Chest CT, axial plane, 120 kVp, kernel STANDARD. Slice 299/413 from the bottom of the scan; thickness 1.25 mm; image width 320 mm.
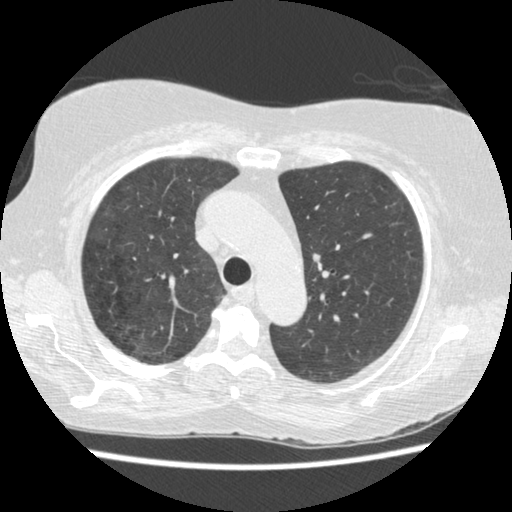
Pulmonary nodule outlined by two of the four readers, one of them on this slice; box left=311, top=254, right=321, bottom=261 (the one reader's outline on this slice); longest diameter on this slice 7.1 mm. The readers' prevailing ratings and who disagreed, for the whole nodule: texture 5/5 (solid) from both readers; margin split among the readers: 3/5 (one), 5/5 (circumscribed) (one); sphericity split among the readers: 4/5 (one), 5/5 (round) (one); calcification absent, both readers agreeing; internal structure soft tissue from both readers; subtlety split among the readers: 2/5 (one), 3/5 (one); malignancy likelihood split among the readers: 3/5 (one), 4/5 (one). Scale key (1–5): texture non-solid→solid, margin indistinct→circumscribed, sphericity linear→round, subtlety extremely subtle→obvious, malignancy likelihood highly unlikely→highly suspicious of cancer. Box edges are in pixels from the top-left corner of the image.